Axial chest CT slice 373 of 541 (counted from the lowest slice); tube voltage 120 kVp, convolution kernel STANDARD; slices 1.25 mm thick, image width 300 mm.
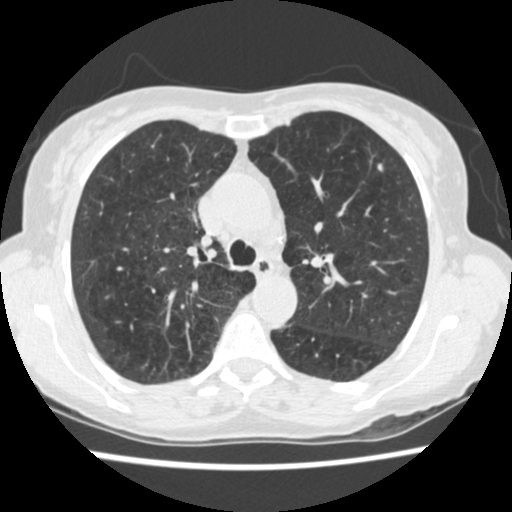
Pulmonary nodule at left=377, top=163, right=384, bottom=172 (box = the union of the readers' outlines on this slice), outlined by all four readers; longest diameter on this slice 5.8 mm on average over the four outlines (5.0–6.2 mm). Ratings, by the readers' most common answer with dissent counted, for the whole nodule: texture 5/5 (solid) by three of four readers; the rest gave 4/5 (one); most readers (three of four) put margin at 4/5, others 5/5 (circumscribed) (one); sphericity 3/5 (ovoid) by two of four readers; the rest gave 2/5 (one), 5/5 (round) (one); calcification absent by three of four readers, central calcification (one); internal structure soft tissue from all four readers; subtlety 3/5 by two of four readers; the rest gave 4/5 (one), 5/5 (one); malignancy likelihood split among the readers: 1/5 (one), 2/5 (one), 3/5 (one), 4/5 (one). Scale key (1–5): texture non-solid→solid, margin indistinct→circumscribed, sphericity linear→round, subtlety extremely subtle→obvious, malignancy likelihood highly unlikely→highly suspicious of cancer. Box edges are in pixels from the top-left corner of the image.